Chest CT, axial plane, 120 kVp, kernel B. Slice 302/335 from the bottom of the scan; thickness 2.00 mm; image width 319 mm.
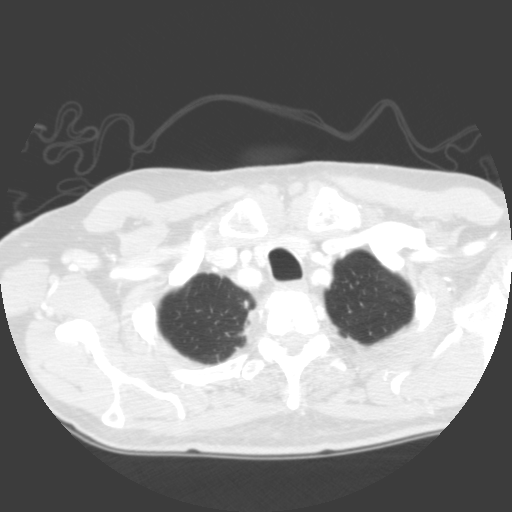
Pulmonary nodule, outlined by one of the four readers. Box on this slice left=244, top=299, right=250, bottom=310, that reader's outline on this slice; longest diameter on this slice 7.0 mm. That reader's ratings, for the whole nodule: texture 4/5; margin 3/5; sphericity 4/5; calcification absent; internal structure soft tissue; subtlety 2/5; malignancy likelihood 1/5. Scale key (1–5): texture non-solid→solid, margin indistinct→circumscribed, sphericity linear→round, subtlety extremely subtle→obvious, malignancy likelihood highly unlikely→highly suspicious of cancer. Box edges are in pixels from the top-left corner of the image.